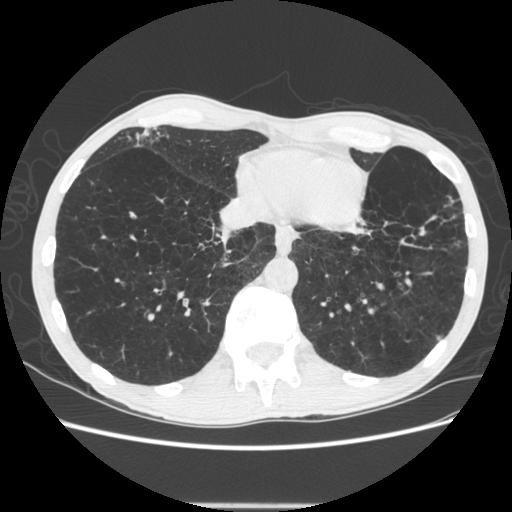
Slice 172/605 of a chest CT, counting up from the lowest; image width 360 mm, slice thickness 1.25 mm. Pulmonary nodule, outlined by one of the four readers. Box on this slice left=436, top=336, right=442, bottom=340, that reader's outline on this slice; longest diameter on this slice 5.1 mm. That reader's ratings, for the whole nodule: texture 5/5 (solid); margin 5/5 (circumscribed); sphericity 4/5; calcification absent; internal structure soft tissue; subtlety 3/5; malignancy likelihood 3/5. Scale key (1–5): texture non-solid→solid, margin indistinct→circumscribed, sphericity linear→round, subtlety extremely subtle→obvious, malignancy likelihood highly unlikely→highly suspicious of cancer. Box edges are in pixels from the top-left corner of the image.
Tube voltage 120 kVp; convolution kernel STANDARD.